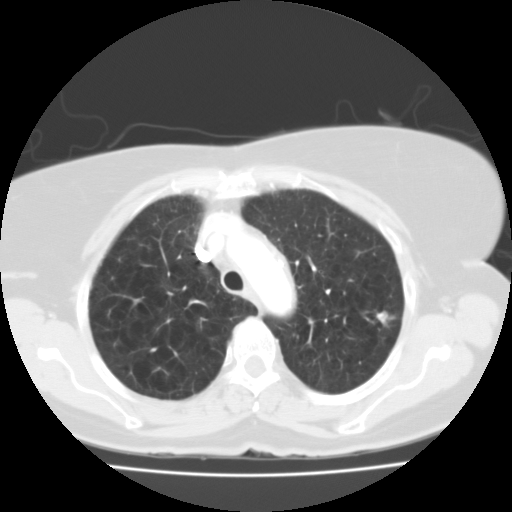
Slice 94/118 of a chest CT, counting up from the lowest; image width 340 mm, slice thickness 3.00 mm. Pulmonary nodule outlined by all four readers; box left=375, top=310, right=396, bottom=329 (the union of the readers' outlines on this slice); the four outlines give a longest diameter on this slice between 10.0 and 14.6 mm. The readers' ratings, as ranges where they differ, for the whole nodule: texture 5/5 (solid), all four readers agreeing; margin from 3/5 to 5/5 (circumscribed) across the four readers; sphericity from 4/5 to 5/5 (round) across the four readers; calcification absent from all four readers; internal structure soft tissue, all four readers agreeing; subtlety 5/5 from all four readers; malignancy likelihood from 3/5 to 5/5 across the four readers. Scale key (1–5): texture non-solid→solid, margin indistinct→circumscribed, sphericity linear→round, subtlety extremely subtle→obvious, malignancy likelihood highly unlikely→highly suspicious of cancer. Box edges are in pixels from the top-left corner of the image.
Acquired at 135 kVp and reconstructed with the FC01 kernel.